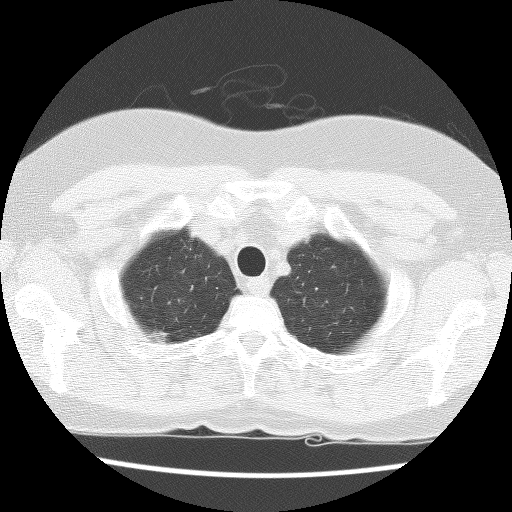
Chest CT, axial plane, 140 kVp, kernel BONE. Slice 110/123 from the bottom of the scan; thickness 2.50 mm; image width 291 mm.
Pulmonary nodule at left=147, top=332, right=167, bottom=343 (box = that reader's outline on this slice), outlined by one of the four readers; longest diameter on this slice 11.6 mm. Ratings by that reader, for the whole nodule: texture 4/5; margin 3/5; sphericity 3/5 (ovoid); calcification absent; internal structure soft tissue; subtlety 4/5; malignancy likelihood 3/5. Scale key (1–5): texture non-solid→solid, margin indistinct→circumscribed, sphericity linear→round, subtlety extremely subtle→obvious, malignancy likelihood highly unlikely→highly suspicious of cancer. Box edges are in pixels from the top-left corner of the image.